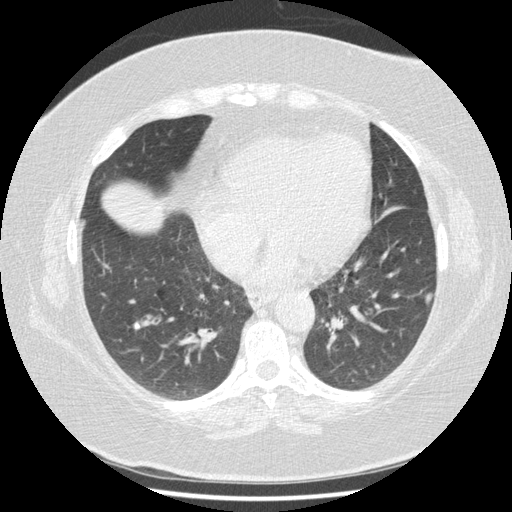
Slice 173/417 of a chest CT, counting up from the lowest; image width 360 mm, slice thickness 1.25 mm. Two pulmonary nodules are outlined on this slice; from the image's left to its right: (1) Pulmonary nodule outlined by all four readers; box left=133, top=322, right=141, bottom=330 (the union of the readers' outlines on this slice); the four outlines give a longest diameter on this slice between 4.7 and 6.6 mm. Ratings across the readers, for the whole nodule: texture 5/5 (solid), all four readers agreeing; margin 5/5 (circumscribed), all four readers agreeing; sphericity from 3/5 (ovoid) to 4/5 across the four readers; calcification: solid calcification (three), absent (one); internal structure soft tissue from all four readers; subtlety 5/5 from all four readers; malignancy likelihood 1/5, all four readers agreeing. (2) Pulmonary nodule outlined by all four readers; box left=424, top=292, right=434, bottom=306 (the union of the readers' outlines on this slice); longest diameter on this slice 8.2–10.7 mm across the four outlines. Ratings across the readers, for the whole nodule: texture 5/5 (solid) from all four readers; margin from 4/5 to 5/5 (circumscribed) across the four readers; sphericity from 3/5 (ovoid) to 4/5 across the four readers; calcification absent from all four readers; internal structure soft tissue, all four readers agreeing; subtlety from 4/5 to 5/5 across the four readers; malignancy likelihood 3–4/5 (the readers disagree). Scale key (1–5): texture non-solid→solid, margin indistinct→circumscribed, sphericity linear→round, subtlety extremely subtle→obvious, malignancy likelihood highly unlikely→highly suspicious of cancer. Box edges are in pixels from the top-left corner of the image.
Scan settings: 120 kVp, STANDARD reconstruction kernel.